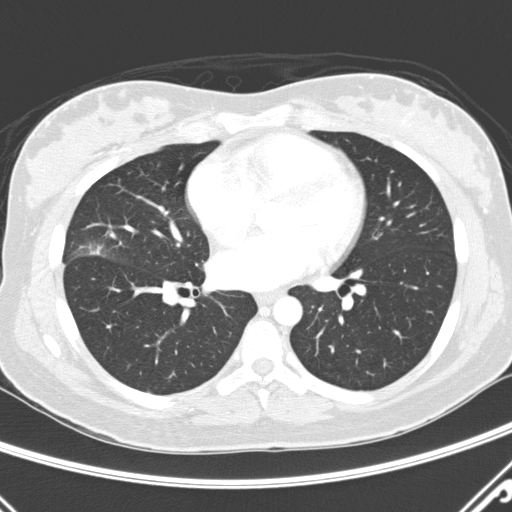
Axial chest CT slice 137 of 290 (counted from the lowest slice); tube voltage 120 kVp, convolution kernel D; slices 2.00 mm thick, image width 332 mm.
Pulmonary nodule, outlined by all four readers, two of them on this slice. Box on this slice left=85, top=244, right=104, bottom=255, the union of the readers' outlines on this slice; longest diameter on this slice 11.5 mm on average over the two outlines (9.3–13.6 mm). The readers' prevailing ratings and who disagreed, for the whole nodule: texture split among the readers: 3/5 (part-solid) (two), 5/5 (solid) (two); margin 1/5 (indistinct) by two of four readers; the rest gave 2/5 (one), 3/5 (one); sphericity 3/5 (ovoid) by two of four readers; the rest gave 2/5 (one), 4/5 (one); calcification absent, all four readers agreeing; internal structure soft tissue from all four readers; subtlety 5/5 from all four readers; malignancy likelihood split among the readers: 3/5 (two), 5/5 (two). Scale key (1–5): texture non-solid→solid, margin indistinct→circumscribed, sphericity linear→round, subtlety extremely subtle→obvious, malignancy likelihood highly unlikely→highly suspicious of cancer. Box edges are in pixels from the top-left corner of the image.